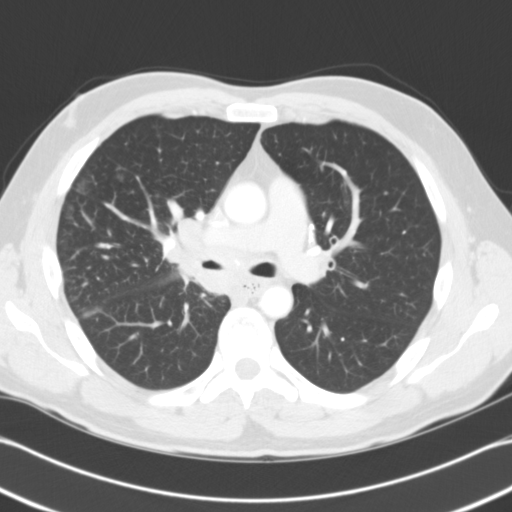
Axial chest CT slice 74 of 121 (counted from the lowest slice); tube voltage 120 kVp, convolution kernel B31f; slices 3.00 mm thick, image width 345 mm.
Pulmonary nodule outlined by one of the four readers; box left=69, top=205, right=74, bottom=211 (that reader's outline on this slice); longest diameter on this slice 4.9 mm. That reader's ratings, for the whole nodule: texture 5/5 (solid); margin 5/5 (circumscribed); sphericity 5/5 (round); calcification absent; internal structure soft tissue; subtlety 5/5; malignancy likelihood 2/5. Scale key (1–5): texture non-solid→solid, margin indistinct→circumscribed, sphericity linear→round, subtlety extremely subtle→obvious, malignancy likelihood highly unlikely→highly suspicious of cancer. Box edges are in pixels from the top-left corner of the image.